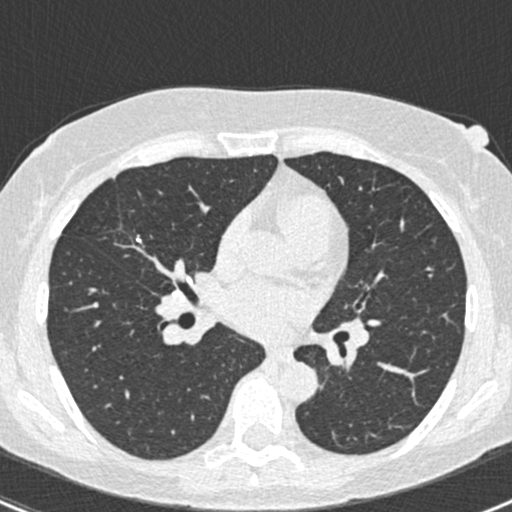
Axial slice 243 of 429 of a chest CT (slice 1 is the lowest), reconstructed with the B30f kernel at 120 kVp; 0.75 mm slice thickness and 300 mm image width.
Pulmonary nodule, outlined three times (the source holds two more outlines, not used). Box on this slice left=136, top=235, right=142, bottom=245, the union of the readers' outlines on this slice; median longest diameter on this slice 5.2 mm (readers' outlines 3.8–6.3 mm). Median ratings and the readers' spread, for the whole nodule: texture 5/5 (solid) from all three readers; margin 5/5 (circumscribed) from all three readers; median sphericity 3/5 (ovoid) (readers ranged 2/5 to 5/5 (round)); calcification solid calcification from all three readers; internal structure soft tissue, all three readers agreeing; subtlety 4/5 at the median of three readers, spread 4–5; malignancy likelihood 1/5, all three readers agreeing. Scale key (1–5): texture non-solid→solid, margin indistinct→circumscribed, sphericity linear→round, subtlety extremely subtle→obvious, malignancy likelihood highly unlikely→highly suspicious of cancer. Box edges are in pixels from the top-left corner of the image.